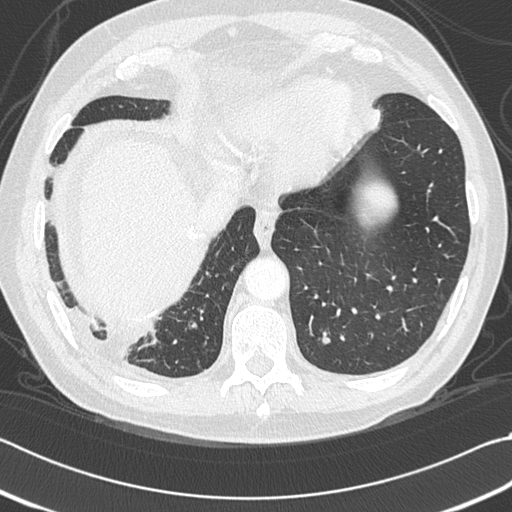
Axial chest CT slice 97 of 312 (counted from the lowest slice); 1.00 mm thick, image width 340 mm. Pulmonary nodule, outlined by three of the four readers. Box on this slice left=321, top=336, right=331, bottom=344, the union of the readers' outlines on this slice; longest diameter on this slice 6.1–6.6 mm across the three outlines. The readers' ratings, as ranges where they differ, for the whole nodule: texture 5/5 (solid) from all three readers; margin from 4/5 to 5/5 (circumscribed) across the three readers; sphericity from 3/5 (ovoid) to 5/5 (round) across the three readers; calcification absent, all three readers agreeing; internal structure soft tissue from all three readers; subtlety 2–4/5 (the readers disagree); malignancy likelihood from 2/5 to 3/5 across the three readers. Scale key (1–5): texture non-solid→solid, margin indistinct→circumscribed, sphericity linear→round, subtlety extremely subtle→obvious, malignancy likelihood highly unlikely→highly suspicious of cancer. Box edges are in pixels from the top-left corner of the image.
Scan settings: 120 kVp, B45f reconstruction kernel.